Chest CT, axial plane, 120 kVp, kernel C. Slice 237/300 from the bottom of the scan; thickness 2.00 mm; image width 366 mm.
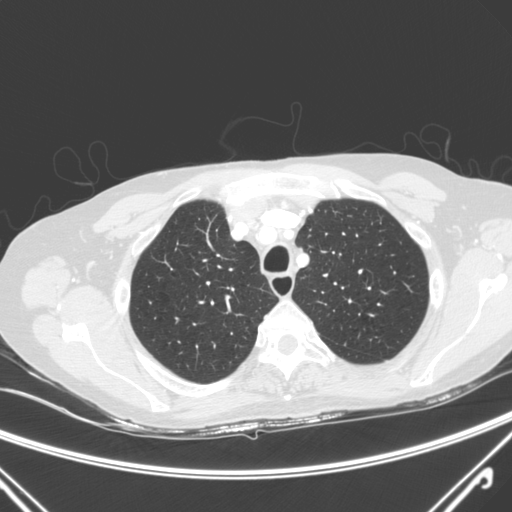
Pulmonary nodule at left=343, top=343, right=347, bottom=346 (box = the union of the readers' outlines on this slice), outlined by two of the four readers; longest diameter on this slice 2.9 mm on average over the two outlines (2.6–3.2 mm). The readers' prevailing ratings and who disagreed, for the whole nodule: texture 5/5 (solid) from both readers; margin 5/5 (circumscribed) from both readers; sphericity split among the readers: 3/5 (ovoid) (one), 4/5 (one); calcification absent, both readers agreeing; internal structure soft tissue, both readers agreeing; subtlety split among the readers: 3/5 (one), 5/5 (one); malignancy likelihood 2/5, both readers agreeing. Scale key (1–5): texture non-solid→solid, margin indistinct→circumscribed, sphericity linear→round, subtlety extremely subtle→obvious, malignancy likelihood highly unlikely→highly suspicious of cancer. Box edges are in pixels from the top-left corner of the image.